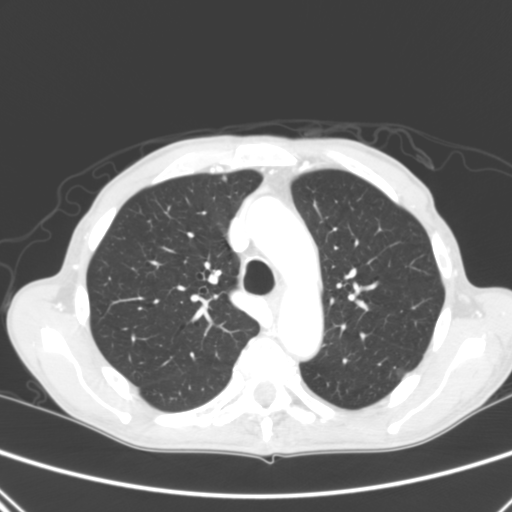
Axial chest CT slice 206 of 290 (counted from the lowest slice); tube voltage 120 kVp, convolution kernel B; slices 2.00 mm thick, image width 327 mm.
Two pulmonary nodules are outlined on this slice; from the image's left to its right: (1) Pulmonary nodule at left=221, top=175, right=228, bottom=182 (box = the union of the readers' outlines on this slice), outlined by two of the four readers; median longest diameter on this slice 5.1 mm (readers' outlines 4.6–5.5 mm). Ratings, median across the readers with their spread, for the whole nodule: texture 5/5 (solid), both readers agreeing; margin 5/5 (circumscribed), both readers agreeing; sphericity 4.5/5 at the median of two readers, spread 4/5 to 5/5 (round); calcification absent from both readers; internal structure soft tissue from both readers; median subtlety 4.5/5 (readers ranged 4–5); median malignancy likelihood 2.5/5 (readers ranged 2–3). (2) Pulmonary nodule, outlined by all four readers, two of them on this slice. Box on this slice left=396, top=366, right=406, bottom=377, the union of the readers' outlines on this slice; longest diameter on this slice 6.7 mm on average over the two outlines (6.0–7.4 mm). Ratings, by the readers' most common answer with dissent counted, for the whole nodule: texture 5/5 (solid) by three of four readers; the rest gave 4/5 (one); margin split among the readers: 4/5 (two), 5/5 (circumscribed) (two); most readers (three of four) put sphericity at 5/5 (round), others 3/5 (ovoid) (one); calcification absent by three of four readers, laminated calcification (one); internal structure soft tissue from all four readers; most readers (three of four) put subtlety at 5/5, others 4/5 (one); malignancy likelihood split among the readers: 2/5 (one), 3/5 (one), 4/5 (one), 5/5 (one). Scale key (1–5): texture non-solid→solid, margin indistinct→circumscribed, sphericity linear→round, subtlety extremely subtle→obvious, malignancy likelihood highly unlikely→highly suspicious of cancer. Box edges are in pixels from the top-left corner of the image.